Axial chest CT slice 56 of 141 (counted from the lowest slice); tube voltage 120 kVp, convolution kernel LUNG; slices 2.50 mm thick, image width 390 mm.
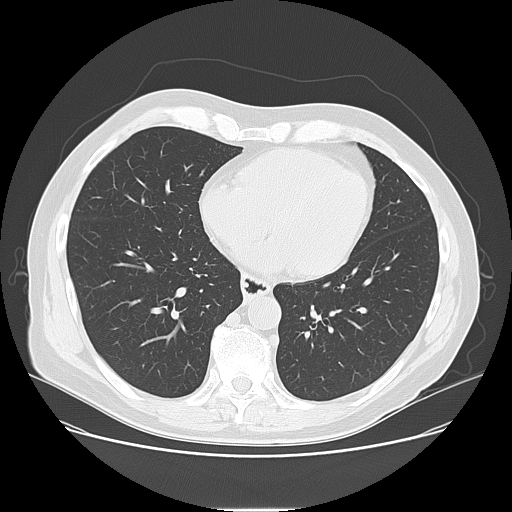
None of the four readers outlined a nodule of 3 mm or more on this slice.